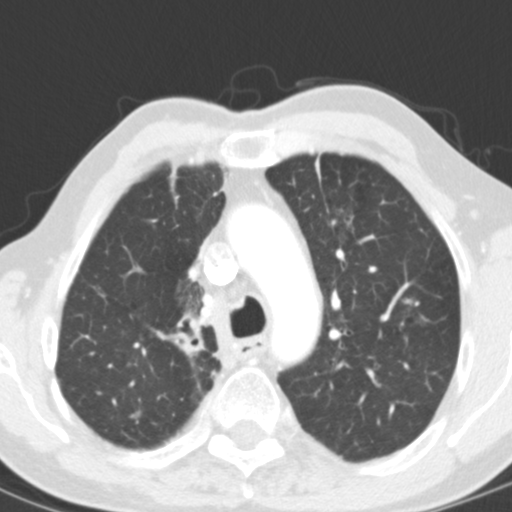
Chest CT, axial plane, 120 kVp, kernel B31f. Slice 92/127 from the bottom of the scan; thickness 3.00 mm; image width 275 mm.
Pulmonary nodule at left=131, top=412, right=140, bottom=418 (box = the union of the readers' outlines on this slice), outlined by two of the four readers; longest diameter on this slice 5.5 mm across the two outlines. The readers' ratings, as ranges where they differ, for the whole nodule: texture 5/5 (solid) from both readers; margin from 4/5 to 5/5 (circumscribed) across the two readers; sphericity 3/5 (ovoid) from both readers; calcification absent from both readers; internal structure soft tissue from both readers; subtlety 4/5, both readers agreeing; malignancy likelihood rated between 1 and 3 out of 5 by the two readers. Scale key (1–5): texture non-solid→solid, margin indistinct→circumscribed, sphericity linear→round, subtlety extremely subtle→obvious, malignancy likelihood highly unlikely→highly suspicious of cancer. Box edges are in pixels from the top-left corner of the image.